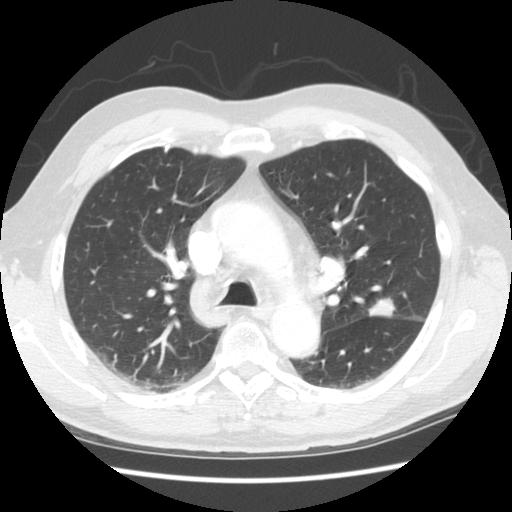
One axial slice (173 of 258, counting up from the lowest) of a chest CT acquired at 120 kVp with the STANDARD kernel; the image is 340 mm wide and the slice is 2.50 mm thick.
Pulmonary nodule at left=368, top=297, right=396, bottom=317 (box = the union of the readers' outlines on this slice), outlined by all four readers; longest diameter on this slice 17.9–19.4 mm across the four outlines. The readers' ratings, as ranges where they differ, for the whole nodule: texture 5/5 (solid), all four readers agreeing; margin from 3/5 to 4/5 across the four readers; sphericity from 2/5 to 4/5 across the four readers; calcification absent, all four readers agreeing; internal structure soft tissue from all four readers; subtlety 5/5 from all four readers; malignancy likelihood 3–5/5 (the readers disagree). Scale key (1–5): texture non-solid→solid, margin indistinct→circumscribed, sphericity linear→round, subtlety extremely subtle→obvious, malignancy likelihood highly unlikely→highly suspicious of cancer. Box edges are in pixels from the top-left corner of the image.